One axial slice (54 of 101, counting up from the lowest) of a chest CT acquired at 135 kVp with the FC01 kernel; the image is 286 mm wide and the slice is 3.00 mm thick.
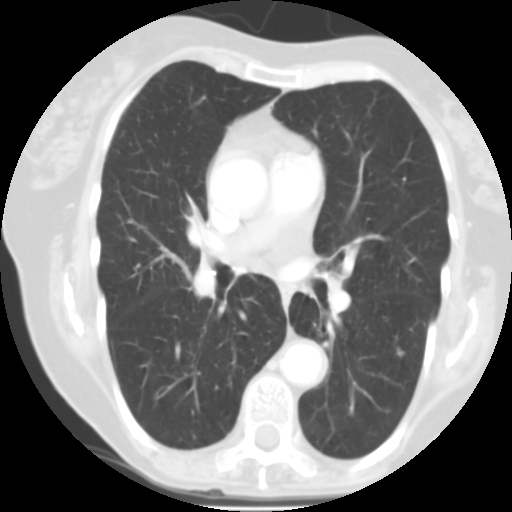
Pulmonary nodule outlined by one of the four readers; box left=395, top=346, right=406, bottom=358 (that reader's outline on this slice); longest diameter on this slice 7.3 mm. Ratings by that reader, for the whole nodule: texture 3/5 (part-solid); margin 2/5; sphericity 2/5; calcification absent; internal structure soft tissue; subtlety 4/5; malignancy likelihood 3/5. Scale key (1–5): texture non-solid→solid, margin indistinct→circumscribed, sphericity linear→round, subtlety extremely subtle→obvious, malignancy likelihood highly unlikely→highly suspicious of cancer. Box edges are in pixels from the top-left corner of the image.